One axial slice (579 of 733, counting up from the lowest) of a chest CT acquired at 120 kVp with the B50f kernel; the image is 326 mm wide and the slice is 0.60 mm thick.
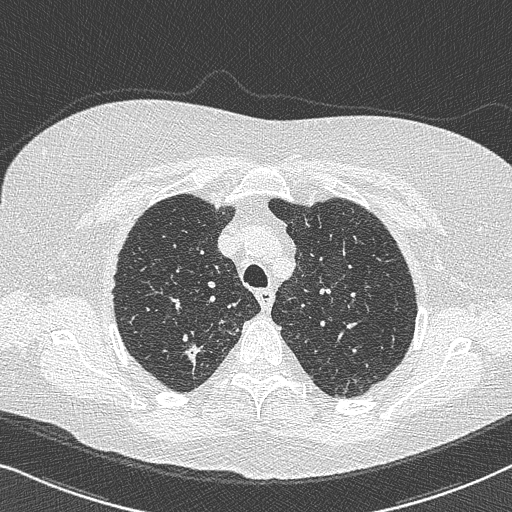
Pulmonary nodule outlined by all four readers; box left=181, top=341, right=205, bottom=366 (the union of the readers' outlines on this slice); longest diameter on this slice 13.7 mm on average over the four outlines (12.4–16.1 mm). The readers' prevailing ratings and who disagreed, for the whole nodule: most readers (three of four) put texture at 5/5 (solid), others 4/5 (one); margin 3/5 by two of four readers; the rest gave 1/5 (indistinct) (one), 4/5 (one); sphericity 3/5 (ovoid) by two of four readers; the rest gave 2/5 (one), 5/5 (round) (one); calcification absent from all four readers; internal structure soft tissue, all four readers agreeing; subtlety 5/5 by three of four readers; the rest gave 4/5 (one); malignancy likelihood 4/5 by three of four readers; the rest gave 5/5 (one). Scale key (1–5): texture non-solid→solid, margin indistinct→circumscribed, sphericity linear→round, subtlety extremely subtle→obvious, malignancy likelihood highly unlikely→highly suspicious of cancer. Box edges are in pixels from the top-left corner of the image.